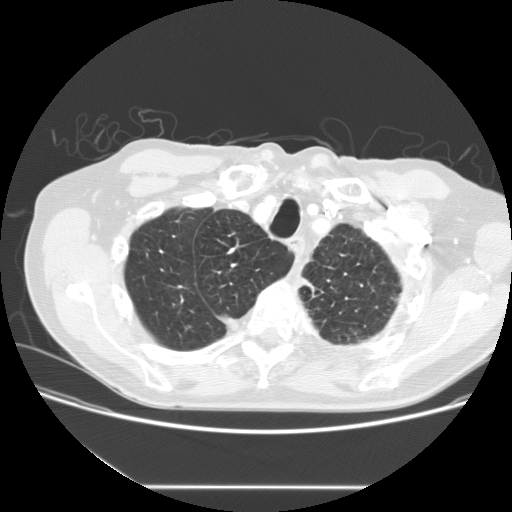
Axial chest CT slice 125 of 149 (counted from the lowest slice); 2.50 mm thick, image width 380 mm. Pulmonary nodule, outlined by all four readers, one of them on this slice. Box on this slice left=177, top=285, right=183, bottom=288, the one reader's outline on this slice; longest diameter on this slice 5.0 mm. The readers' prevailing ratings and who disagreed, for the whole nodule: texture 5/5 (solid), all four readers agreeing; most readers (three of four) put margin at 5/5 (circumscribed), others 4/5 (one); most readers (three of four) put sphericity at 4/5, others 5/5 (round) (one); calcification solid calcification by three of four readers, absent (one); internal structure soft tissue from all four readers; subtlety 5/5 by three of four readers; the rest gave 4/5 (one); malignancy likelihood 1/5 by three of four readers; the rest gave 3/5 (one). Scale key (1–5): texture non-solid→solid, margin indistinct→circumscribed, sphericity linear→round, subtlety extremely subtle→obvious, malignancy likelihood highly unlikely→highly suspicious of cancer. Box edges are in pixels from the top-left corner of the image.
Acquired at 120 kVp and reconstructed with the STANDARD kernel.